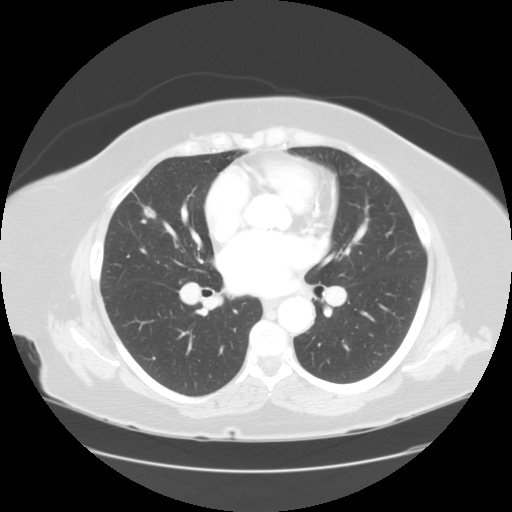
Axial chest CT slice 78 of 133 (counted from the lowest slice); tube voltage 120 kVp, convolution kernel STANDARD; slices 2.50 mm thick, image width 400 mm.
Pulmonary nodule outlined by all four readers; box left=141, top=204, right=158, bottom=219 (the union of the readers' outlines on this slice); longest diameter on this slice 12.2–16.0 mm across the four outlines. The readers' ratings, as ranges where they differ, for the whole nodule: texture from 1/5 (non-solid) to 5/5 (solid) across the four readers; margin from 2/5 to 5/5 (circumscribed) across the four readers; sphericity from 2/5 to 5/5 (round) across the four readers; calcification absent, all four readers agreeing; internal structure soft tissue from all four readers; subtlety 1–5/5 (the readers disagree); malignancy likelihood rated between 2 and 4 out of 5 by the four readers. Scale key (1–5): texture non-solid→solid, margin indistinct→circumscribed, sphericity linear→round, subtlety extremely subtle→obvious, malignancy likelihood highly unlikely→highly suspicious of cancer. Box edges are in pixels from the top-left corner of the image.